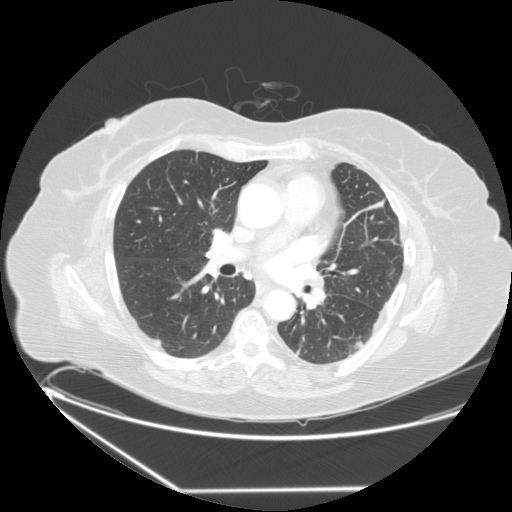
Chest CT, axial plane, 120 kVp, kernel STANDARD. Slice 135/241 from the bottom of the scan; thickness 1.25 mm; image width 421 mm.
No nodule 3 mm or larger was outlined here by any reader.